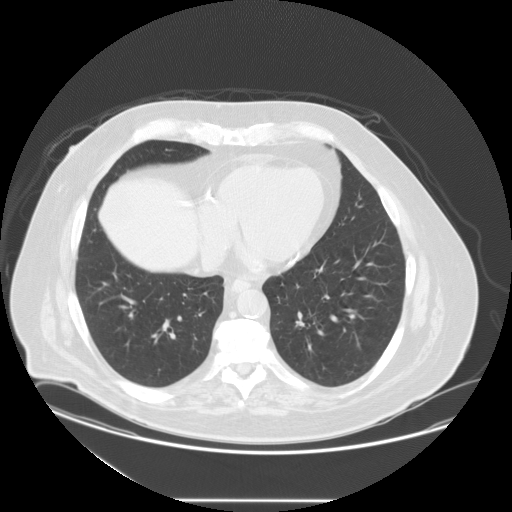
Chest CT, axial plane, 120 kVp, kernel STANDARD. Slice 58/133 from the bottom of the scan; thickness 2.50 mm; image width 440 mm.
No nodule of 3 mm or larger was outlined by any of the four readers on this slice.